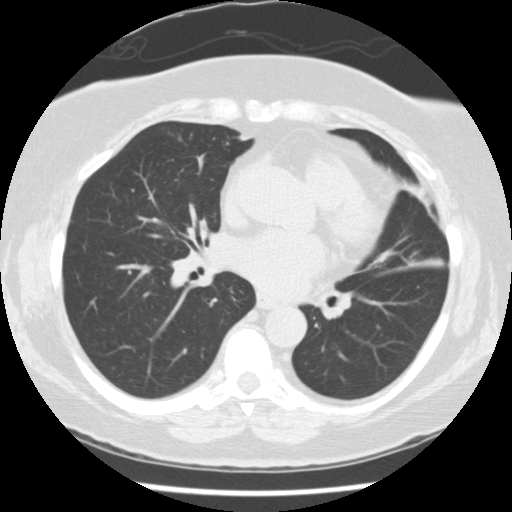
Chest CT, axial plane, 120 kVp, kernel STANDARD. Slice 69/144 from the bottom of the scan; thickness 2.50 mm; image width 320 mm.
None of the four readers outlined a nodule of 3 mm or more on this slice.